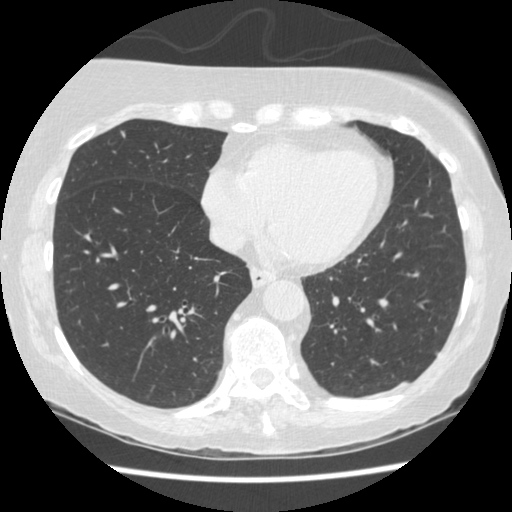
Chest CT, axial plane, 120 kVp, kernel STANDARD. Slice 130/458 from the bottom of the scan; thickness 1.25 mm; image width 320 mm.
Pulmonary nodule, outlined by all four readers, one of them on this slice. Box on this slice left=435, top=351, right=438, bottom=355, the one reader's outline on this slice; longest diameter on this slice 3.1 mm. Ratings, median across the readers with their spread, for the whole nodule: texture 5/5 (solid) at the median of four readers, spread 4/5 to 5/5 (solid); margin 5/5 (circumscribed) at the median of four readers, spread 3/5 to 5/5 (circumscribed); sphericity 4/5 at the median of four readers, spread 2/5 to 4/5; calcification absent from all four readers; internal structure soft tissue from all four readers; median subtlety 4/5 (readers ranged 3–5); median malignancy likelihood 2.5/5 (readers ranged 2–3). Scale key (1–5): texture non-solid→solid, margin indistinct→circumscribed, sphericity linear→round, subtlety extremely subtle→obvious, malignancy likelihood highly unlikely→highly suspicious of cancer. Box edges are in pixels from the top-left corner of the image.